Chest CT, axial plane, 120 kVp, kernel B45f. Slice 211/326 from the bottom of the scan; thickness 1.00 mm; image width 330 mm.
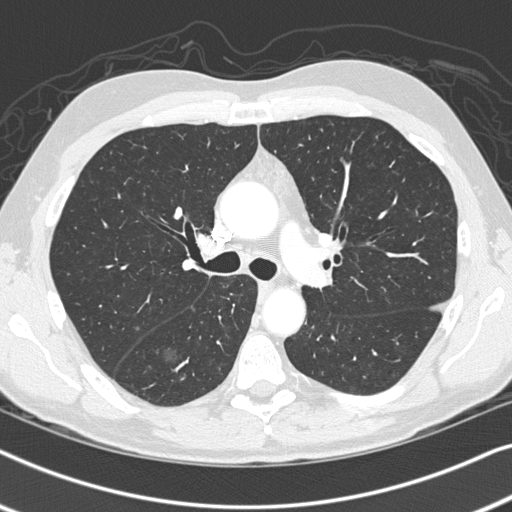
Pulmonary nodule at left=161, top=346, right=183, bottom=365 (box = the union of the readers' outlines on this slice), outlined by all four readers; median longest diameter on this slice 11.5 mm (readers' outlines 10.2–14.7 mm). Median ratings and the readers' spread, for the whole nodule: texture 1/5 (non-solid) from all four readers; margin 2/5 at the median of four readers, spread 1/5 (indistinct) to 4/5; sphericity 4/5 at the median of four readers, spread 3/5 (ovoid) to 5/5 (round); calcification absent, all four readers agreeing; internal structure soft tissue, all four readers agreeing; median subtlety 1/5 (readers ranged 1–4); malignancy likelihood 3/5 at the median of four readers, spread 2–4. Scale key (1–5): texture non-solid→solid, margin indistinct→circumscribed, sphericity linear→round, subtlety extremely subtle→obvious, malignancy likelihood highly unlikely→highly suspicious of cancer. Box edges are in pixels from the top-left corner of the image.